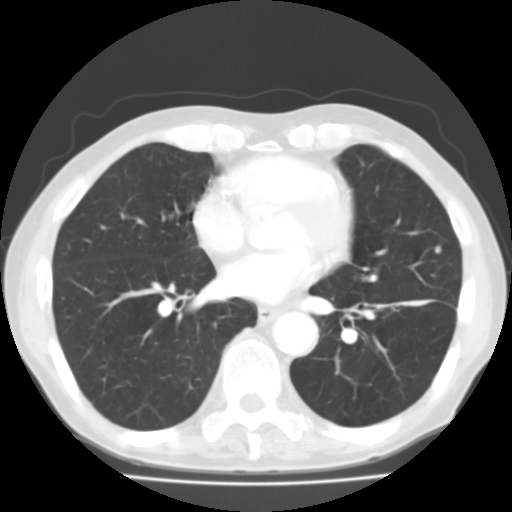
This is axial slice 59 of 129 (slice 1 is the lowest) of a chest CT; the image is 339 mm wide and the slice is 3.00 mm thick. Pulmonary nodule at left=434, top=245, right=442, bottom=254 (box = the union of the readers' outlines on this slice), outlined by three of the four readers; longest diameter on this slice 5.6 mm on average over the three outlines (4.8–6.3 mm). Ratings, by the readers' most common answer with dissent counted, for the whole nodule: texture 5/5 (solid) by two of three readers; the rest gave 4/5 (one); margin 4/5 by two of three readers; the rest gave 5/5 (circumscribed) (one); most readers (two of three) put sphericity at 5/5 (round), others 4/5 (one); calcification absent from all three readers; internal structure soft tissue, all three readers agreeing; subtlety split among the readers: 2/5 (one), 3/5 (one), 4/5 (one); most readers (two of three) put malignancy likelihood at 3/5, others 2/5 (one). Scale key (1–5): texture non-solid→solid, margin indistinct→circumscribed, sphericity linear→round, subtlety extremely subtle→obvious, malignancy likelihood highly unlikely→highly suspicious of cancer. Box edges are in pixels from the top-left corner of the image.
Scan settings: 135 kVp, FC01 reconstruction kernel.